Chest CT, axial plane, 130 kVp, kernel B31s. Slice 58/117 from the bottom of the scan; thickness 3.00 mm; image width 290 mm.
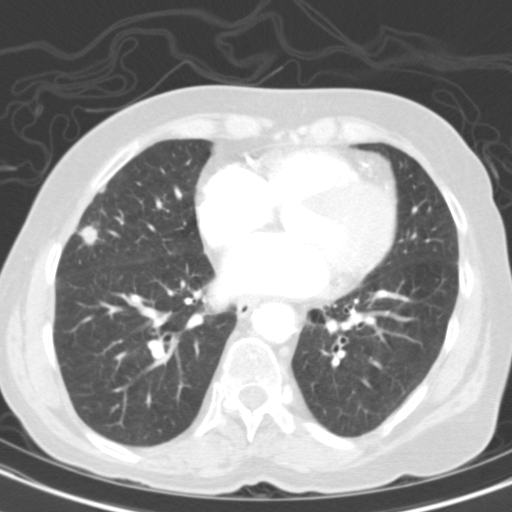
Pulmonary nodule at left=78, top=220, right=101, bottom=246 (box = the union of the readers' outlines on this slice), outlined by all four readers; the four outlines give a longest diameter on this slice between 12.5 and 16.0 mm. The readers' ratings, as ranges where they differ, for the whole nodule: texture from 3/5 (part-solid) to 5/5 (solid) across the four readers; margin from 3/5 to 5/5 (circumscribed) across the four readers; sphericity from 3/5 (ovoid) to 5/5 (round) across the four readers; calcification absent from all four readers; internal structure soft tissue from all four readers; subtlety 5/5, all four readers agreeing; malignancy likelihood rated between 4 and 5 out of 5 by the four readers. Scale key (1–5): texture non-solid→solid, margin indistinct→circumscribed, sphericity linear→round, subtlety extremely subtle→obvious, malignancy likelihood highly unlikely→highly suspicious of cancer. Box edges are in pixels from the top-left corner of the image.